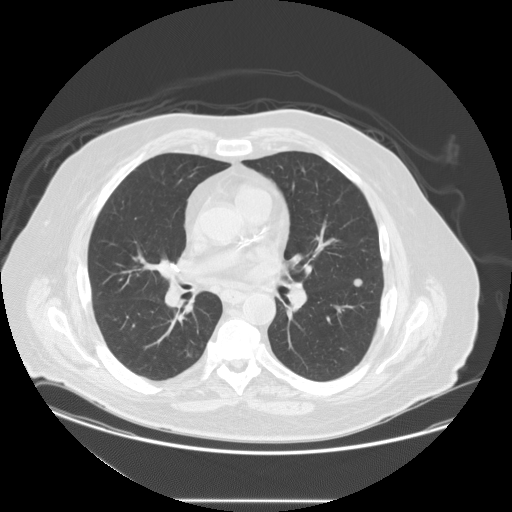
One axial slice (79 of 133, counting up from the lowest) of a chest CT acquired at 120 kVp with the STANDARD kernel; the image is 440 mm wide and the slice is 2.50 mm thick.
Pulmonary nodule, outlined by all four readers. Box on this slice left=353, top=278, right=363, bottom=288, the union of the readers' outlines on this slice; median longest diameter on this slice 9.1 mm (readers' outlines 8.1–9.6 mm). Median ratings and the readers' spread, for the whole nodule: texture 5/5 (solid) from all four readers; margin 5/5 (circumscribed), all four readers agreeing; sphericity 5/5 (round) at the median of four readers, spread 4/5 to 5/5 (round); calcification absent, all four readers agreeing; internal structure soft tissue from all four readers; subtlety 4/5 at the median of four readers, spread 3–5; malignancy likelihood 3/5 at the median of four readers, spread 2–3. Scale key (1–5): texture non-solid→solid, margin indistinct→circumscribed, sphericity linear→round, subtlety extremely subtle→obvious, malignancy likelihood highly unlikely→highly suspicious of cancer. Box edges are in pixels from the top-left corner of the image.